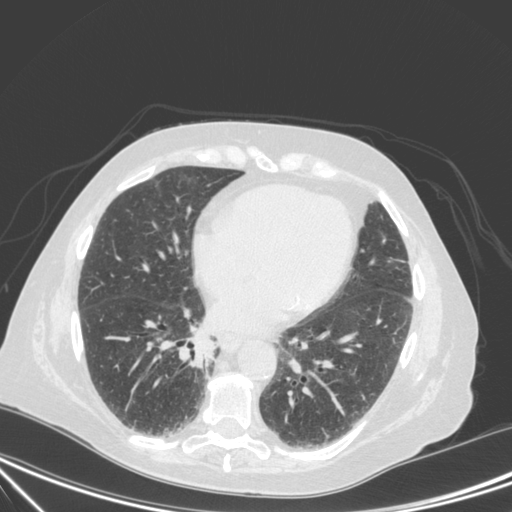
One axial slice (129 of 350, counting up from the lowest) of a chest CT acquired at 120 kVp with the C kernel; the image is 371 mm wide and the slice is 1.50 mm thick.
Pulmonary nodule, outlined by one of the four readers. Box on this slice left=195, top=338, right=215, bottom=366, that reader's outline on this slice; longest diameter on this slice 21.8 mm. Ratings by that reader, for the whole nodule: texture 5/5 (solid); margin 3/5; sphericity 3/5 (ovoid); calcification absent; internal structure soft tissue; subtlety 5/5; malignancy likelihood 4/5. Scale key (1–5): texture non-solid→solid, margin indistinct→circumscribed, sphericity linear→round, subtlety extremely subtle→obvious, malignancy likelihood highly unlikely→highly suspicious of cancer. Box edges are in pixels from the top-left corner of the image.